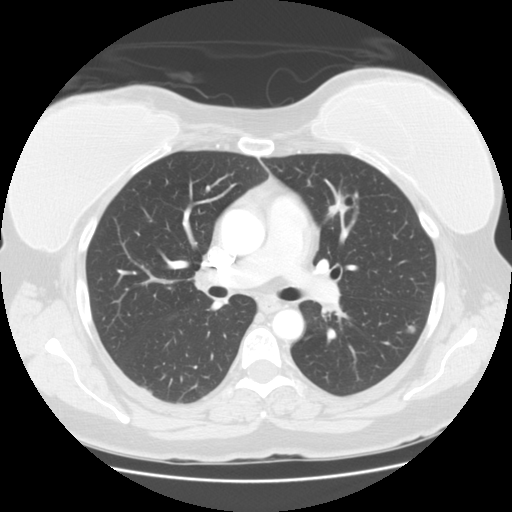
Axial slice 93 of 139 of a chest CT (slice 1 is the lowest), reconstructed with the STANDARD kernel at 120 kVp; 2.50 mm slice thickness and 360 mm image width.
Two pulmonary nodules on this slice, listed from the image's left to its right. (1) Pulmonary nodule outlined once (the source holds five more outlines, not used); box left=327, top=195, right=355, bottom=217 (that reader's outline on this slice); longest diameter on this slice 23.0 mm. Ratings by that reader, for the whole nodule: texture 5/5 (solid); margin 5/5 (circumscribed); sphericity 3/5 (ovoid); calcification absent; internal structure soft tissue; subtlety 3/5; malignancy likelihood 2/5. (2) Pulmonary nodule, outlined by all four readers. Box on this slice left=404, top=325, right=416, bottom=335, the union of the readers' outlines on this slice; median longest diameter on this slice 7.0 mm (readers' outlines 6.0–9.0 mm). Ratings, median across the readers with their spread, for the whole nodule: texture 3.5/5 at the median of four readers, spread 1/5 (non-solid) to 5/5 (solid); median margin 2.5/5 (readers ranged 1/5 (indistinct) to 4/5); sphericity 4.5/5 at the median of four readers, spread 4/5 to 5/5 (round); calcification absent, all four readers agreeing; internal structure soft tissue from all four readers; subtlety 4/5 at the median of four readers, spread 1–4; median malignancy likelihood 4/5 (readers ranged 2–4). Scale key (1–5): texture non-solid→solid, margin indistinct→circumscribed, sphericity linear→round, subtlety extremely subtle→obvious, malignancy likelihood highly unlikely→highly suspicious of cancer. Box edges are in pixels from the top-left corner of the image.